Chest CT, axial plane, 120 kVp, kernel STANDARD. Slice 309/413 from the bottom of the scan; thickness 1.25 mm; image width 360 mm.
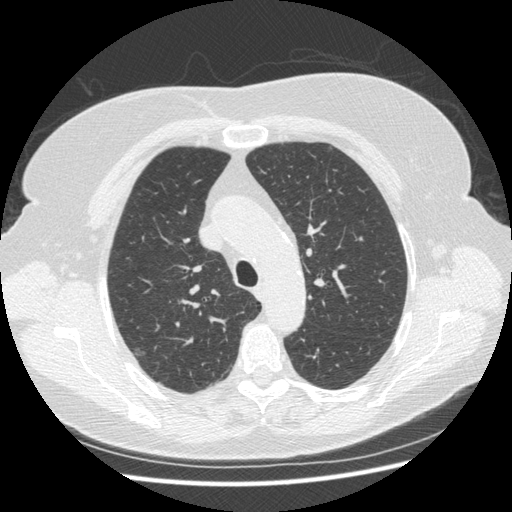
Pulmonary nodule outlined by three of the four readers, two of them on this slice; box left=133, top=347, right=146, bottom=356 (the union of the readers' outlines on this slice); longest diameter on this slice 9.2 mm on average over the two outlines (8.6–9.8 mm). Ratings, by the readers' most common answer with dissent counted, for the whole nodule: texture split among the readers: 2/5 (one), 3/5 (part-solid) (one), 5/5 (solid) (one); margin split among the readers: 1/5 (indistinct) (one), 2/5 (one), 4/5 (one); most readers (two of three) put sphericity at 4/5, others 3/5 (ovoid) (one); calcification absent, all three readers agreeing; internal structure soft tissue, all three readers agreeing; subtlety 4/5 by two of three readers; the rest gave 5/5 (one); malignancy likelihood 4/5 from all three readers. Scale key (1–5): texture non-solid→solid, margin indistinct→circumscribed, sphericity linear→round, subtlety extremely subtle→obvious, malignancy likelihood highly unlikely→highly suspicious of cancer. Box edges are in pixels from the top-left corner of the image.